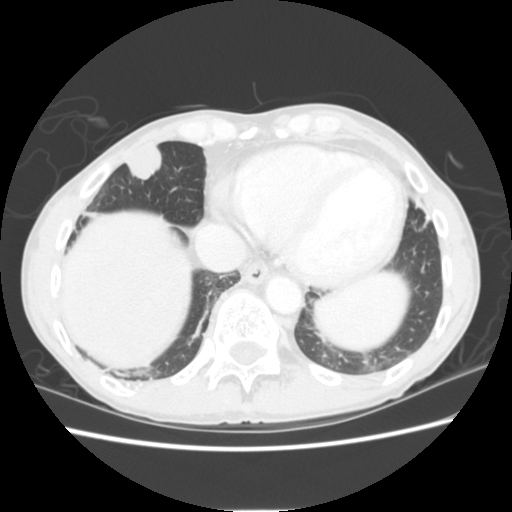
This is axial slice 54 of 255 (slice 1 is the lowest) of a chest CT; the image is 340 mm wide and the slice is 2.50 mm thick. Pulmonary nodule outlined by all four readers; box left=124, top=144, right=162, bottom=180 (the union of the readers' outlines on this slice); the four outlines give a longest diameter on this slice between 25.2 and 27.3 mm. Ratings across the readers, for the whole nodule: texture 5/5 (solid), all four readers agreeing; margin from 4/5 to 5/5 (circumscribed) across the four readers; sphericity from 3/5 (ovoid) to 5/5 (round) across the four readers; calcification absent, all four readers agreeing; internal structure soft tissue from all four readers; subtlety 5/5, all four readers agreeing; malignancy likelihood 3–5/5 (the readers disagree). Scale key (1–5): texture non-solid→solid, margin indistinct→circumscribed, sphericity linear→round, subtlety extremely subtle→obvious, malignancy likelihood highly unlikely→highly suspicious of cancer. Box edges are in pixels from the top-left corner of the image.
Acquired at 120 kVp and reconstructed with the STANDARD kernel.